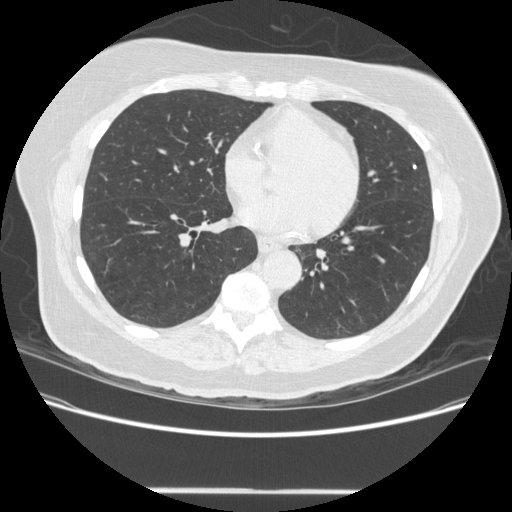
Axial slice 188 of 481 of a chest CT (slice 1 is the lowest), reconstructed with the STANDARD kernel at 120 kVp; 1.25 mm slice thickness and 380 mm image width.
Pulmonary nodule, outlined by two of the four readers. Box on this slice left=412, top=164, right=417, bottom=169, the union of the readers' outlines on this slice; median longest diameter on this slice 4.0 mm (readers' outlines 3.7–4.3 mm). Ratings, median across the readers with their spread, for the whole nodule: texture 5/5 (solid) from both readers; median margin 4.5/5 (readers ranged 4/5 to 5/5 (circumscribed)); sphericity 4.5/5 at the median of two readers, spread 4/5 to 5/5 (round); calcification split among the readers: solid calcification (one), absent (one); internal structure soft tissue, both readers agreeing; median subtlety 4/5 (readers ranged 3–5); median malignancy likelihood 1.5/5 (readers ranged 1–2). Scale key (1–5): texture non-solid→solid, margin indistinct→circumscribed, sphericity linear→round, subtlety extremely subtle→obvious, malignancy likelihood highly unlikely→highly suspicious of cancer. Box edges are in pixels from the top-left corner of the image.